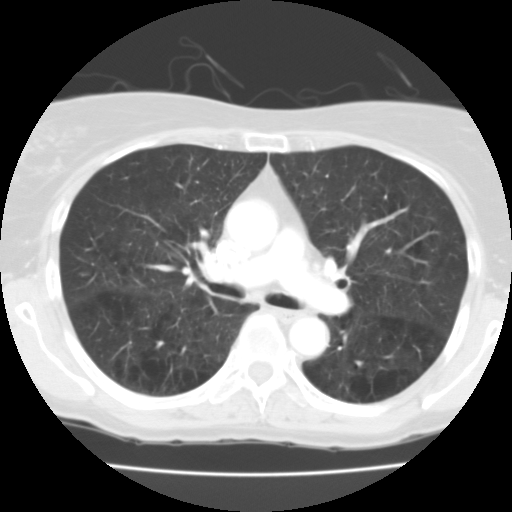
Chest CT, axial plane, 135 kVp, kernel FC01. Slice 66/109 from the bottom of the scan; thickness 3.00 mm; image width 314 mm.
No nodule of 3 mm or larger was outlined by any of the four readers on this slice.